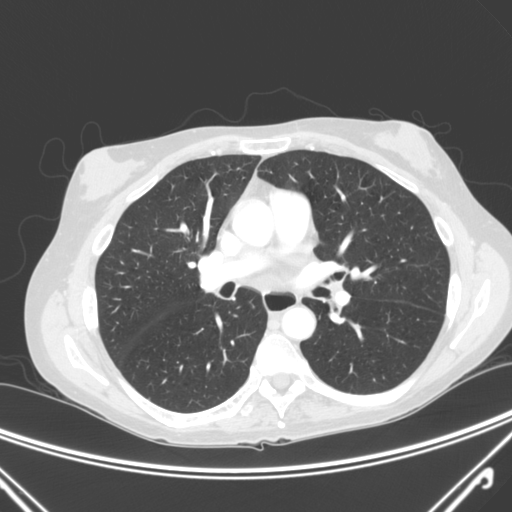
Axial slice 158 of 300 of a chest CT (slice 1 is the lowest), reconstructed with the C kernel at 120 kVp; 2.00 mm slice thickness and 366 mm image width.
None of the four readers outlined a nodule of 3 mm or more on this slice.